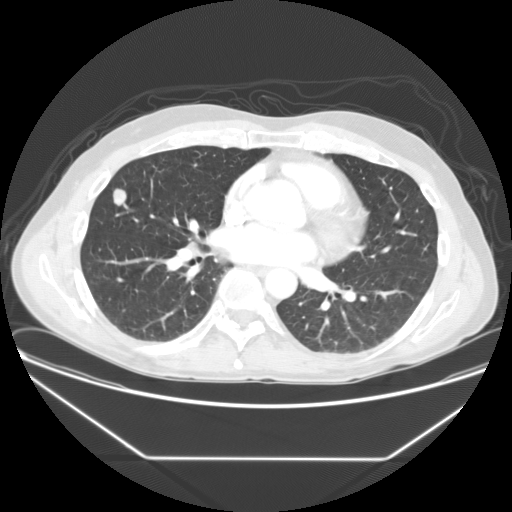
Chest CT, axial plane, 120 kVp, kernel STANDARD. Slice 74/137 from the bottom of the scan; thickness 2.50 mm; image width 400 mm.
Pulmonary nodule outlined by all four readers; box left=112, top=187, right=127, bottom=206 (the union of the readers' outlines on this slice); longest diameter on this slice 13.6–15.0 mm across the four outlines. The readers' ratings, as ranges where they differ, for the whole nodule: texture 5/5 (solid) from all four readers; margin from 4/5 to 5/5 (circumscribed) across the four readers; sphericity from 4/5 to 5/5 (round) across the four readers; calcification absent, all four readers agreeing; internal structure soft tissue from all four readers; subtlety rated between 3 and 5 out of 5 by the four readers; malignancy likelihood rated between 2 and 4 out of 5 by the four readers. Scale key (1–5): texture non-solid→solid, margin indistinct→circumscribed, sphericity linear→round, subtlety extremely subtle→obvious, malignancy likelihood highly unlikely→highly suspicious of cancer. Box edges are in pixels from the top-left corner of the image.